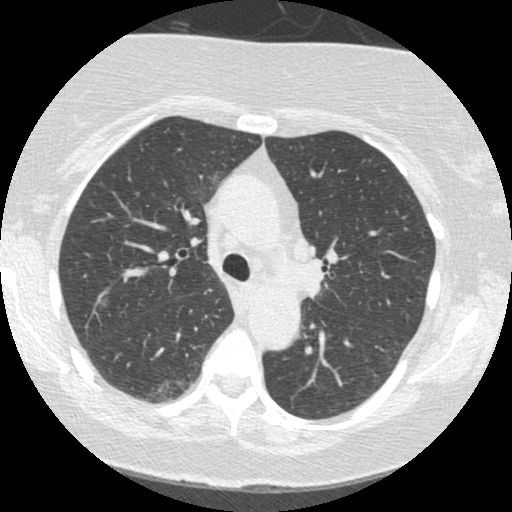
Slice 227/372 of a chest CT, counting up from the lowest; image width 300 mm, slice thickness 1.25 mm. Pulmonary nodule at left=99, top=296, right=108, bottom=307 (box = the union of the readers' outlines on this slice), outlined by three of the four readers; longest diameter on this slice 6.6 mm on average over the three outlines (5.5–7.1 mm). The readers' prevailing ratings and who disagreed, for the whole nodule: texture 4/5 by two of three readers; the rest gave 1/5 (non-solid) (one); margin 4/5 by two of three readers; the rest gave 1/5 (indistinct) (one); most readers (two of three) put sphericity at 4/5, others 5/5 (round) (one); calcification absent from all three readers; internal structure soft tissue from all three readers; subtlety 4/5 by two of three readers; the rest gave 2/5 (one); most readers (two of three) put malignancy likelihood at 3/5, others 4/5 (one). Scale key (1–5): texture non-solid→solid, margin indistinct→circumscribed, sphericity linear→round, subtlety extremely subtle→obvious, malignancy likelihood highly unlikely→highly suspicious of cancer. Box edges are in pixels from the top-left corner of the image.
Scan settings: 120 kVp, STANDARD reconstruction kernel.